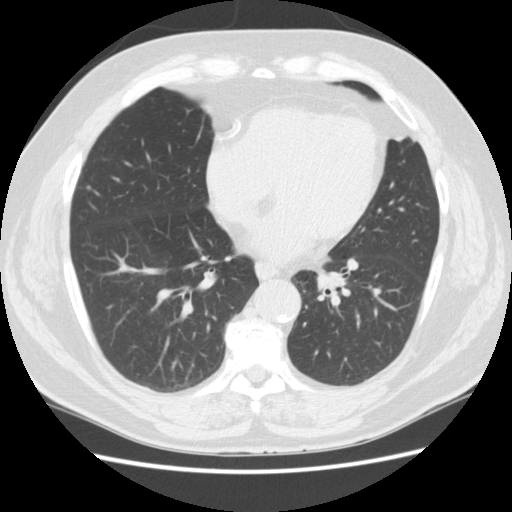
Axial chest CT slice 68 of 148 (counted from the lowest slice); 2.50 mm thick, image width 360 mm. Pulmonary nodule at left=85, top=184, right=91, bottom=191 (box = that reader's outline on this slice), outlined by one of the four readers; longest diameter on this slice 6.0 mm. That reader's ratings, for the whole nodule: texture 5/5 (solid); margin 5/5 (circumscribed); sphericity 3/5 (ovoid); calcification absent; internal structure soft tissue; subtlety 4/5; malignancy likelihood 2/5. Scale key (1–5): texture non-solid→solid, margin indistinct→circumscribed, sphericity linear→round, subtlety extremely subtle→obvious, malignancy likelihood highly unlikely→highly suspicious of cancer. Box edges are in pixels from the top-left corner of the image.
Tube voltage 120 kVp; convolution kernel STANDARD.